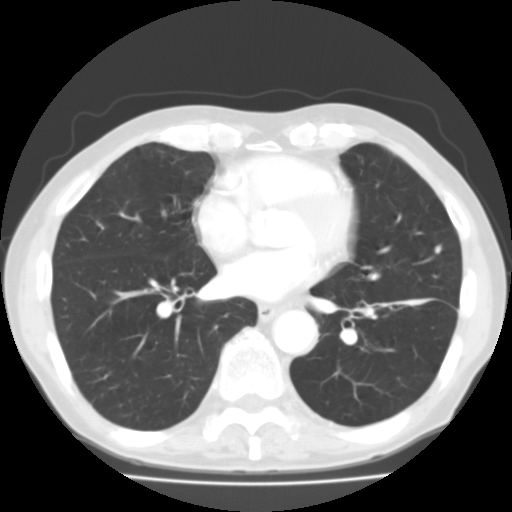
Slice 58/129 of a chest CT, counting up from the lowest; image width 339 mm, slice thickness 3.00 mm. Pulmonary nodule at left=434, top=245, right=442, bottom=254 (box = the union of the readers' outlines on this slice), outlined by three of the four readers; longest diameter on this slice 6.5 mm on average over the three outlines (6.2–6.8 mm). Ratings, by the readers' most common answer with dissent counted, for the whole nodule: texture 5/5 (solid) by two of three readers; the rest gave 4/5 (one); margin 4/5 by two of three readers; the rest gave 5/5 (circumscribed) (one); sphericity 5/5 (round) by two of three readers; the rest gave 4/5 (one); calcification absent from all three readers; internal structure soft tissue from all three readers; subtlety split among the readers: 2/5 (one), 3/5 (one), 4/5 (one); most readers (two of three) put malignancy likelihood at 3/5, others 2/5 (one). Scale key (1–5): texture non-solid→solid, margin indistinct→circumscribed, sphericity linear→round, subtlety extremely subtle→obvious, malignancy likelihood highly unlikely→highly suspicious of cancer. Box edges are in pixels from the top-left corner of the image.
Acquired at 135 kVp and reconstructed with the FC01 kernel.